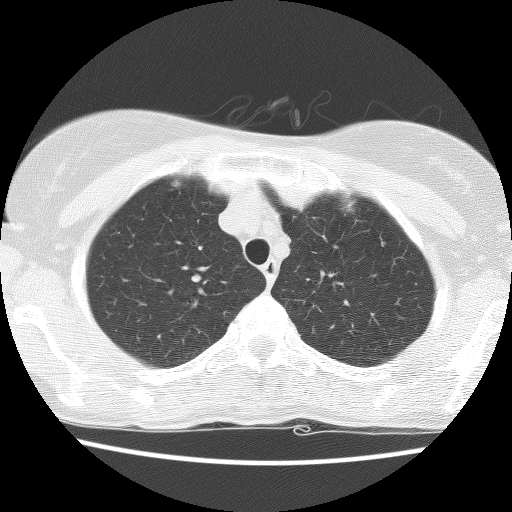
Chest CT, axial plane, 140 kVp, kernel BONE. Slice 103/130 from the bottom of the scan; thickness 2.50 mm; image width 305 mm.
Pulmonary nodule at left=191, top=275, right=201, bottom=282 (box = the union of the readers' outlines on this slice), outlined by all four readers; longest diameter on this slice 5.4 mm on average over the four outlines (5.1–6.2 mm). The readers' prevailing ratings and who disagreed, for the whole nodule: texture 5/5 (solid) from all four readers; margin 5/5 (circumscribed), all four readers agreeing; most readers (three of four) put sphericity at 5/5 (round), others 4/5 (one); calcification absent, all four readers agreeing; internal structure soft tissue from all four readers; subtlety 3/5 by three of four readers; the rest gave 5/5 (one); malignancy likelihood split among the readers: 1/5 (one), 2/5 (one), 3/5 (one), 4/5 (one). Scale key (1–5): texture non-solid→solid, margin indistinct→circumscribed, sphericity linear→round, subtlety extremely subtle→obvious, malignancy likelihood highly unlikely→highly suspicious of cancer. Box edges are in pixels from the top-left corner of the image.